Chest CT, axial plane, 120 kVp, kernel STANDARD. Slice 117/133 from the bottom of the scan; thickness 2.50 mm; image width 440 mm.
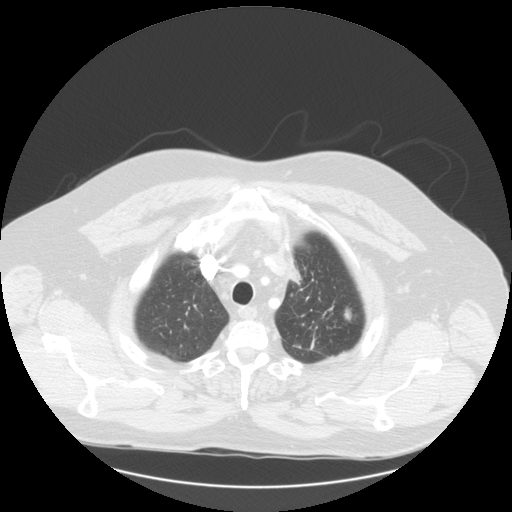
Pulmonary nodule, outlined by all four readers. Box on this slice left=342, top=307, right=352, bottom=322, the union of the readers' outlines on this slice; longest diameter on this slice 10.9–14.2 mm across the four outlines. Ratings across the readers, for the whole nodule: texture from 4/5 to 5/5 (solid) across the four readers; margin from 3/5 to 5/5 (circumscribed) across the four readers; sphericity from 3/5 (ovoid) to 5/5 (round) across the four readers; calcification absent from all four readers; internal structure soft tissue, all four readers agreeing; subtlety from 3/5 to 5/5 across the four readers; malignancy likelihood 4–5/5 (the readers disagree). Scale key (1–5): texture non-solid→solid, margin indistinct→circumscribed, sphericity linear→round, subtlety extremely subtle→obvious, malignancy likelihood highly unlikely→highly suspicious of cancer. Box edges are in pixels from the top-left corner of the image.